Chest CT, axial plane, 120 kVp, kernel D. Slice 99/290 from the bottom of the scan; thickness 1.00 mm; image width 339 mm.
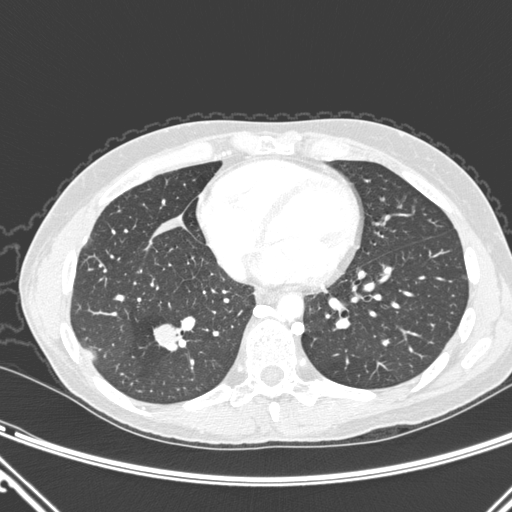
Pulmonary nodule at left=152, top=323, right=183, bottom=352 (box = the union of the readers' outlines on this slice), outlined by all four readers; the four outlines give a longest diameter on this slice between 19.1 and 21.6 mm. Ratings across the readers, for the whole nodule: texture 5/5 (solid), all four readers agreeing; margin from 4/5 to 5/5 (circumscribed) across the four readers; sphericity from 2/5 to 5/5 (round) across the four readers; calcification absent from all four readers; internal structure soft tissue, all four readers agreeing; subtlety 5/5 from all four readers; malignancy likelihood rated between 3 and 5 out of 5 by the four readers. Scale key (1–5): texture non-solid→solid, margin indistinct→circumscribed, sphericity linear→round, subtlety extremely subtle→obvious, malignancy likelihood highly unlikely→highly suspicious of cancer. Box edges are in pixels from the top-left corner of the image.